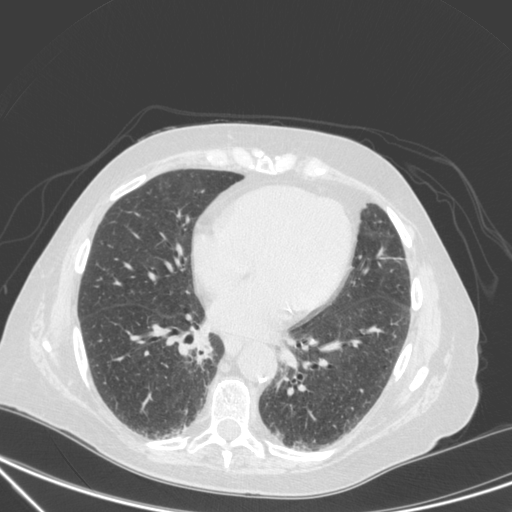
One axial slice (135 of 350, counting up from the lowest) of a chest CT acquired at 120 kVp with the C kernel; the image is 371 mm wide and the slice is 1.50 mm thick.
Pulmonary nodule outlined by one of the four readers; box left=196, top=333, right=208, bottom=347 (that reader's outline on this slice); longest diameter on this slice 12.1 mm. That reader's ratings, for the whole nodule: texture 5/5 (solid); margin 3/5; sphericity 3/5 (ovoid); calcification absent; internal structure soft tissue; subtlety 5/5; malignancy likelihood 4/5. Scale key (1–5): texture non-solid→solid, margin indistinct→circumscribed, sphericity linear→round, subtlety extremely subtle→obvious, malignancy likelihood highly unlikely→highly suspicious of cancer. Box edges are in pixels from the top-left corner of the image.